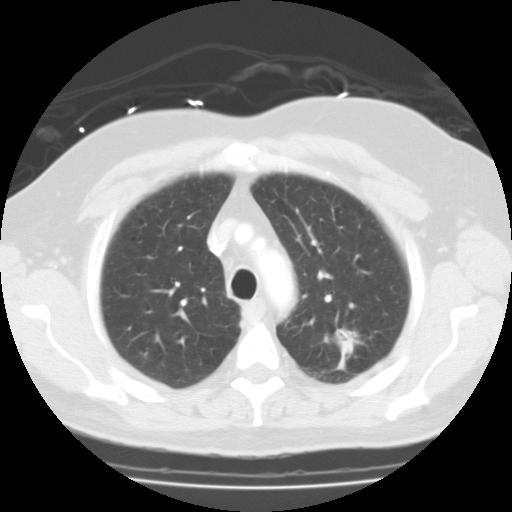
This is axial slice 86 of 115 (slice 1 is the lowest) of a chest CT; the image is 373 mm wide and the slice is 3.00 mm thick. Pulmonary nodule at left=332, top=329, right=358, bottom=370 (box = that reader's outline on this slice), outlined by one of the four readers; longest diameter on this slice 30.7 mm. Ratings by that reader, for the whole nodule: texture 5/5 (solid); margin 3/5; sphericity 2/5; calcification absent; internal structure fluid; subtlety 5/5; malignancy likelihood 3/5. Scale key (1–5): texture non-solid→solid, margin indistinct→circumscribed, sphericity linear→round, subtlety extremely subtle→obvious, malignancy likelihood highly unlikely→highly suspicious of cancer. Box edges are in pixels from the top-left corner of the image.
Tube voltage 135 kVp; convolution kernel FC01.